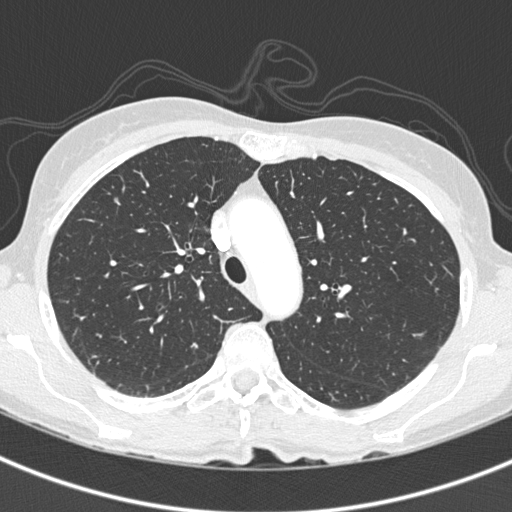
Axial chest CT slice 281 of 375 (counted from the lowest slice); tube voltage 120 kVp, convolution kernel B45f; slices 1.00 mm thick, image width 300 mm.
Pulmonary nodule outlined by three of the four readers, one of them on this slice; box left=113, top=198, right=118, bottom=203 (the one reader's outline on this slice); longest diameter on this slice 3.4 mm. Median ratings and the readers' spread, for the whole nodule: texture 5/5 (solid) from all three readers; margin 5/5 (circumscribed), all three readers agreeing; median sphericity 4/5 (readers ranged 3/5 (ovoid) to 4/5); calcification solid calcification from all three readers; internal structure soft tissue from all three readers; median subtlety 5/5 (readers ranged 3–5); malignancy likelihood 1/5, all three readers agreeing. Scale key (1–5): texture non-solid→solid, margin indistinct→circumscribed, sphericity linear→round, subtlety extremely subtle→obvious, malignancy likelihood highly unlikely→highly suspicious of cancer. Box edges are in pixels from the top-left corner of the image.